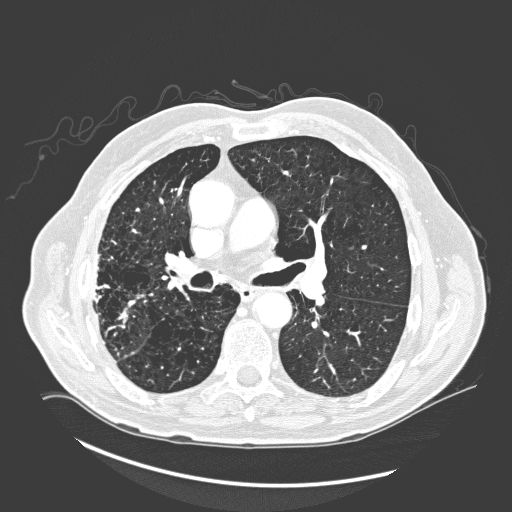
This is axial slice 155 of 300 (slice 1 is the lowest) of a chest CT; the image is 381 mm wide and the slice is 1.00 mm thick. None of the four readers outlined a nodule of 3 mm or more on this slice.
Acquired at 120 kVp and reconstructed with the D kernel.